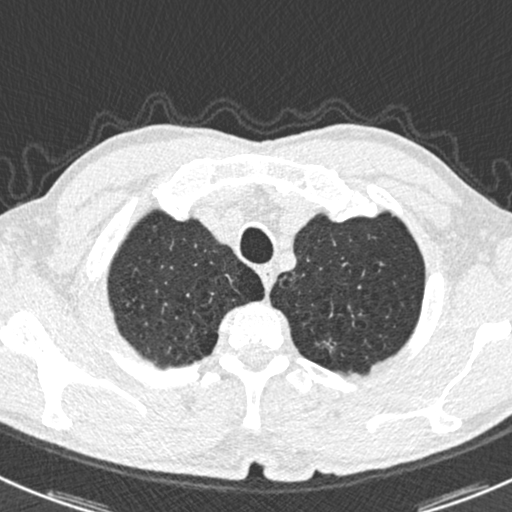
Axial chest CT slice 489 of 538 (counted from the lowest slice); tube voltage 120 kVp, convolution kernel B30f; slices 0.75 mm thick, image width 310 mm.
Pulmonary nodule outlined by one of the four readers; box left=315, top=338, right=336, bottom=358 (that reader's outline on this slice); longest diameter on this slice 14.1 mm. Ratings by that reader, for the whole nodule: texture 2/5; margin 1/5 (indistinct); sphericity 2/5; calcification absent; internal structure soft tissue; subtlety 2/5; malignancy likelihood 4/5. Scale key (1–5): texture non-solid→solid, margin indistinct→circumscribed, sphericity linear→round, subtlety extremely subtle→obvious, malignancy likelihood highly unlikely→highly suspicious of cancer. Box edges are in pixels from the top-left corner of the image.